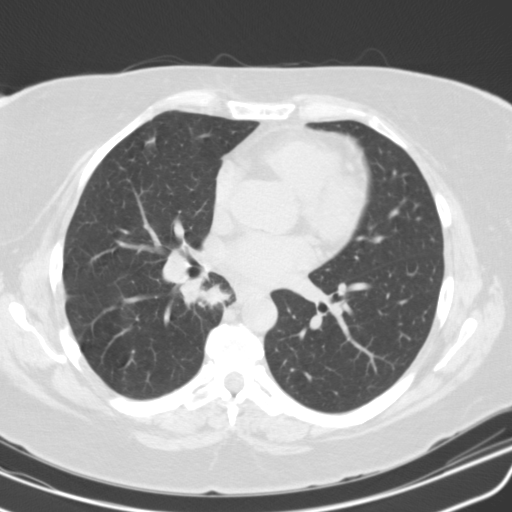
Chest CT, axial plane, 130 kVp, kernel B31s. Slice 68/115 from the bottom of the scan; thickness 3.00 mm; image width 334 mm.
Pulmonary nodule at left=181, top=279, right=233, bottom=306 (box = the union of the readers' outlines on this slice), outlined by three of the four readers; longest diameter on this slice 24.2 mm on average over the three outlines (17.9–34.3 mm). The readers' prevailing ratings and who disagreed, for the whole nodule: most readers (two of three) put texture at 5/5 (solid), others 4/5 (one); margin split among the readers: 2/5 (one), 3/5 (one), 4/5 (one); sphericity split among the readers: 2/5 (one), 3/5 (ovoid) (one), 5/5 (round) (one); calcification absent from all three readers; internal structure soft tissue from all three readers; subtlety 5/5 by two of three readers; the rest gave 4/5 (one); malignancy likelihood 4/5, all three readers agreeing. Scale key (1–5): texture non-solid→solid, margin indistinct→circumscribed, sphericity linear→round, subtlety extremely subtle→obvious, malignancy likelihood highly unlikely→highly suspicious of cancer. Box edges are in pixels from the top-left corner of the image.